Axial chest CT slice 45 of 119 (counted from the lowest slice); tube voltage 135 kVp, convolution kernel FC01; slices 3.00 mm thick, image width 328 mm.
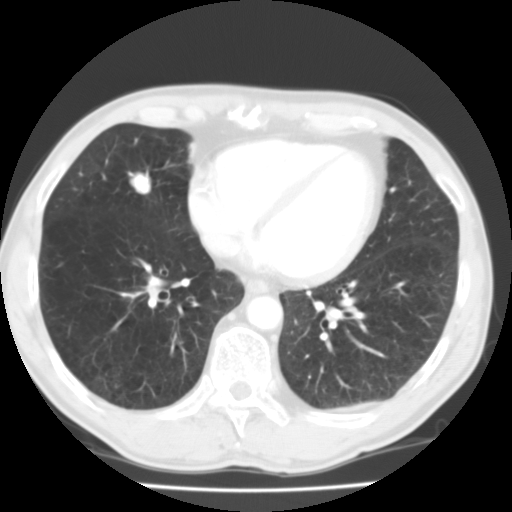
Pulmonary nodule at left=128, top=172, right=152, bottom=195 (box = the union of the readers' outlines on this slice), outlined by all four readers; longest diameter on this slice 17.0 mm on average over the four outlines (15.6–18.3 mm). Ratings, by the readers' most common answer with dissent counted, for the whole nodule: texture 5/5 (solid) from all four readers; margin split among the readers: 4/5 (two), 5/5 (circumscribed) (two); sphericity 5/5 (round) by two of four readers; the rest gave 3/5 (ovoid) (one), 4/5 (one); calcification absent by three of four readers, central calcification (one); internal structure soft tissue from all four readers; subtlety 5/5 by three of four readers; the rest gave 4/5 (one); malignancy likelihood 4/5 by two of four readers; the rest gave 1/5 (one), 3/5 (one). Scale key (1–5): texture non-solid→solid, margin indistinct→circumscribed, sphericity linear→round, subtlety extremely subtle→obvious, malignancy likelihood highly unlikely→highly suspicious of cancer. Box edges are in pixels from the top-left corner of the image.